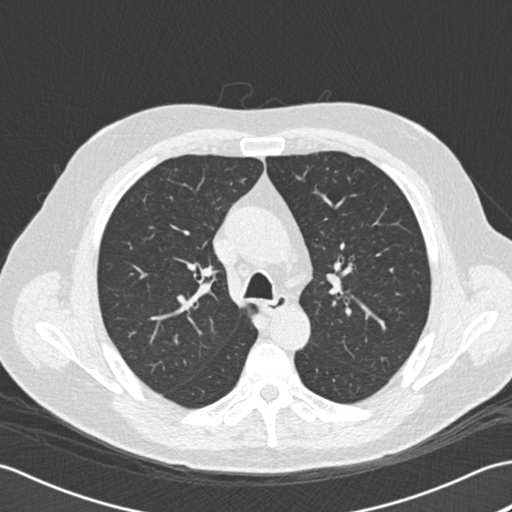
This is axial slice 127 of 180 (slice 1 is the lowest) of a chest CT; the image is 350 mm wide and the slice is 2.00 mm thick. This slice carries no reader outline of a nodule 3 mm or larger.
Acquired at 120 kVp and reconstructed with the B30f kernel.